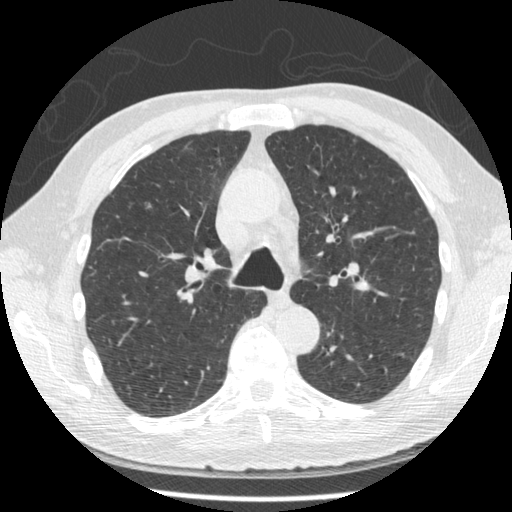
One axial slice (317 of 481, counting up from the lowest) of a chest CT acquired at 120 kVp with the STANDARD kernel; the image is 340 mm wide and the slice is 1.25 mm thick.
Pulmonary nodule at left=144, top=202, right=153, bottom=211 (box = the union of the readers' outlines on this slice), outlined by two of the four readers; longest diameter on this slice 6.8 mm on average over the two outlines (5.7–8.0 mm). Ratings, by the readers' most common answer with dissent counted, for the whole nodule: texture split among the readers: 3/5 (part-solid) (one), 5/5 (solid) (one); margin split among the readers: 1/5 (indistinct) (one), 4/5 (one); sphericity 2/5, both readers agreeing; calcification absent, both readers agreeing; internal structure soft tissue, both readers agreeing; subtlety split among the readers: 2/5 (one), 4/5 (one); malignancy likelihood split among the readers: 1/5 (one), 4/5 (one). Scale key (1–5): texture non-solid→solid, margin indistinct→circumscribed, sphericity linear→round, subtlety extremely subtle→obvious, malignancy likelihood highly unlikely→highly suspicious of cancer. Box edges are in pixels from the top-left corner of the image.